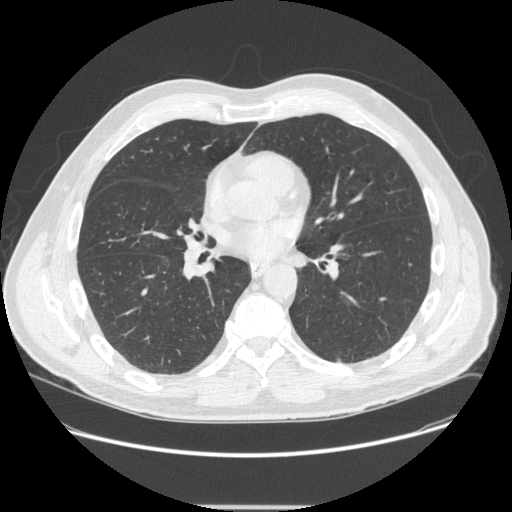
Axial chest CT slice 270 of 548 (counted from the lowest slice); 1.25 mm thick, image width 400 mm. Pulmonary nodule, outlined by three of the four readers. Box on this slice left=336, top=358, right=341, bottom=363, the union of the readers' outlines on this slice; longest diameter on this slice 4.4 mm on average over the three outlines (3.9–5.0 mm). The readers' prevailing ratings and who disagreed, for the whole nodule: texture 5/5 (solid), all three readers agreeing; most readers (two of three) put margin at 5/5 (circumscribed), others 4/5 (one); sphericity 4/5 by two of three readers; the rest gave 3/5 (ovoid) (one); calcification absent from all three readers; internal structure soft tissue from all three readers; subtlety split among the readers: 2/5 (one), 4/5 (one), 5/5 (one); malignancy likelihood 3/5 by two of three readers; the rest gave 2/5 (one). Scale key (1–5): texture non-solid→solid, margin indistinct→circumscribed, sphericity linear→round, subtlety extremely subtle→obvious, malignancy likelihood highly unlikely→highly suspicious of cancer. Box edges are in pixels from the top-left corner of the image.
Acquired at 120 kVp and reconstructed with the STANDARD kernel.